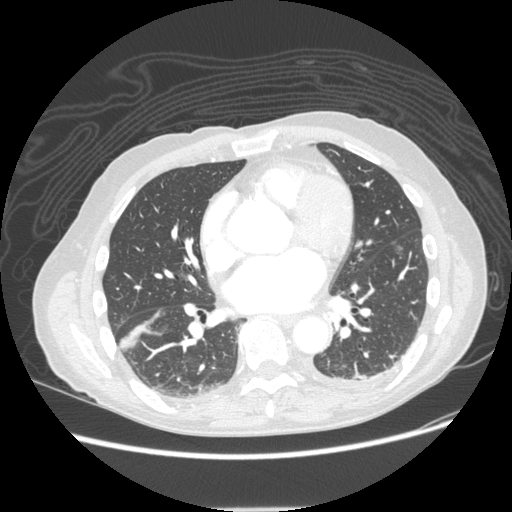
Chest CT, axial plane, 120 kVp, kernel STANDARD. Slice 95/232 from the bottom of the scan; thickness 1.25 mm; image width 380 mm.
Pulmonary nodule, outlined by two of the four readers. Box on this slice left=394, top=244, right=404, bottom=256, the union of the readers' outlines on this slice; the two outlines give a longest diameter on this slice between 7.4 and 9.2 mm. The readers' ratings, as ranges where they differ, for the whole nodule: texture from 1/5 (non-solid) to 3/5 (part-solid) across the two readers; margin from 1/5 (indistinct) to 2/5 across the two readers; sphericity from 2/5 to 5/5 (round) across the two readers; calcification absent, both readers agreeing; internal structure soft tissue from both readers; subtlety 1–2/5 (the readers disagree); malignancy likelihood 2/5 from both readers. Scale key (1–5): texture non-solid→solid, margin indistinct→circumscribed, sphericity linear→round, subtlety extremely subtle→obvious, malignancy likelihood highly unlikely→highly suspicious of cancer. Box edges are in pixels from the top-left corner of the image.